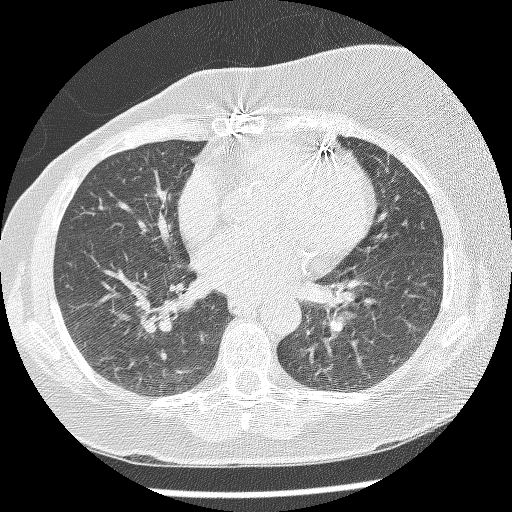
Slice 117/220 of a chest CT, counting up from the lowest; image width 306 mm, slice thickness 1.25 mm. Pulmonary nodule, outlined by three of the four readers, one of them on this slice. Box on this slice left=162, top=369, right=167, bottom=379, the one reader's outline on this slice; longest diameter on this slice 6.4 mm. The readers' ratings, as ranges where they differ, for the whole nodule: texture from 3/5 (part-solid) to 5/5 (solid) across the three readers; margin from 2/5 to 4/5 across the three readers; sphericity from 3/5 (ovoid) to 4/5 across the three readers; calcification absent from all three readers; internal structure soft tissue from all three readers; subtlety from 1/5 to 4/5 across the three readers; malignancy likelihood rated between 3 and 4 out of 5 by the three readers. Scale key (1–5): texture non-solid→solid, margin indistinct→circumscribed, sphericity linear→round, subtlety extremely subtle→obvious, malignancy likelihood highly unlikely→highly suspicious of cancer. Box edges are in pixels from the top-left corner of the image.
Tube voltage 120 kVp; convolution kernel BONE.